Axial slice 145 of 232 of a chest CT (slice 1 is the lowest), reconstructed with the STANDARD kernel at 120 kVp; 1.25 mm slice thickness and 380 mm image width.
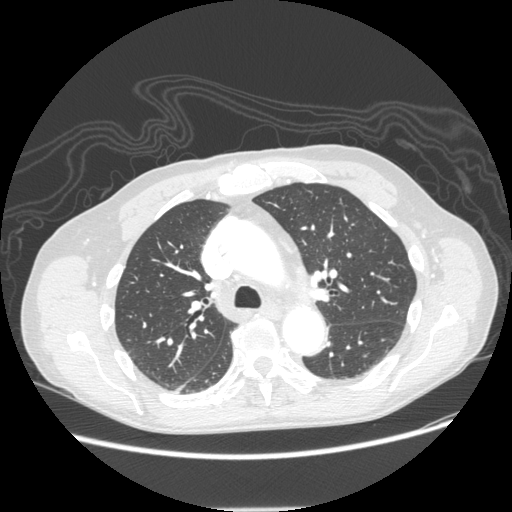
This slice carries no reader outline of a nodule 3 mm or larger.